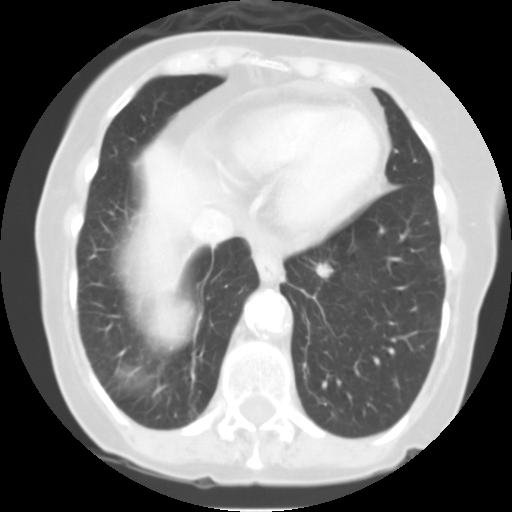
One axial slice (29 of 101, counting up from the lowest) of a chest CT acquired at 135 kVp with the FC01 kernel; the image is 286 mm wide and the slice is 3.00 mm thick.
Pulmonary nodule outlined by all four readers; box left=313, top=260, right=336, bottom=280 (the union of the readers' outlines on this slice); longest diameter on this slice 8.8–12.9 mm across the four outlines. Ratings across the readers, for the whole nodule: texture from 4/5 to 5/5 (solid) across the four readers; margin from 2/5 to 4/5 across the four readers; sphericity from 3/5 (ovoid) to 4/5 across the four readers; calcification absent, all four readers agreeing; internal structure soft tissue, all four readers agreeing; subtlety 3–5/5 (the readers disagree); malignancy likelihood 2–4/5 (the readers disagree). Scale key (1–5): texture non-solid→solid, margin indistinct→circumscribed, sphericity linear→round, subtlety extremely subtle→obvious, malignancy likelihood highly unlikely→highly suspicious of cancer. Box edges are in pixels from the top-left corner of the image.